One axial slice (204 of 433, counting up from the lowest) of a chest CT acquired at 120 kVp with the STANDARD kernel; the image is 280 mm wide and the slice is 1.25 mm thick.
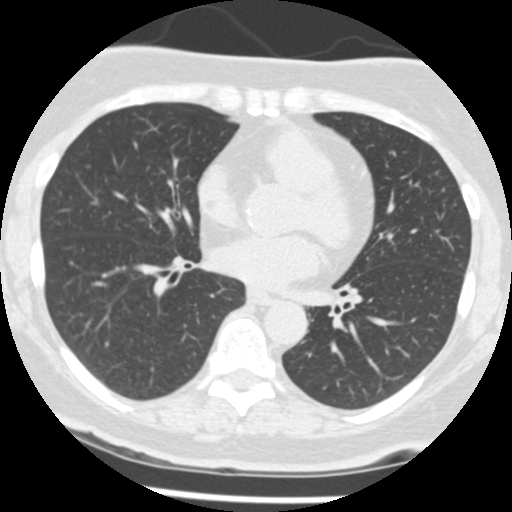
Pulmonary nodule at left=104, top=342, right=109, bottom=347 (box = the union of the readers' outlines on this slice), outlined by three of the four readers; longest diameter on this slice 2.9 mm on average over the three outlines (2.4–3.2 mm). The readers' prevailing ratings and who disagreed, for the whole nodule: texture 5/5 (solid) from all three readers; margin 5/5 (circumscribed) from all three readers; sphericity 5/5 (round) from all three readers; calcification solid calcification from all three readers; internal structure soft tissue, all three readers agreeing; subtlety 5/5 from all three readers; malignancy likelihood 1/5 from all three readers. Scale key (1–5): texture non-solid→solid, margin indistinct→circumscribed, sphericity linear→round, subtlety extremely subtle→obvious, malignancy likelihood highly unlikely→highly suspicious of cancer. Box edges are in pixels from the top-left corner of the image.